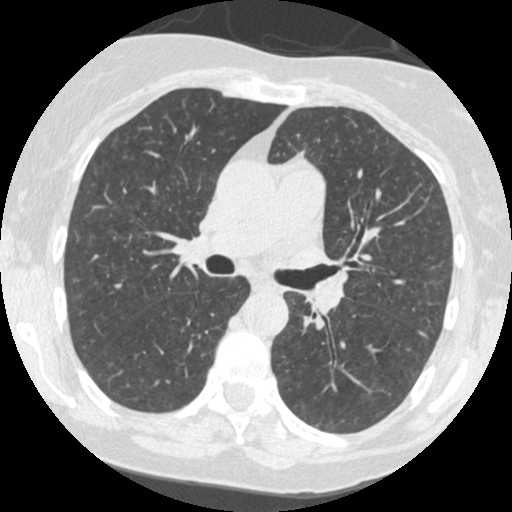
One axial slice (264 of 484, counting up from the lowest) of a chest CT acquired at 120 kVp with the STANDARD kernel; the image is 300 mm wide and the slice is 1.25 mm thick.
Pulmonary nodule outlined by all four readers, two of them on this slice; box left=417, top=330, right=428, bottom=338 (the union of the readers' outlines on this slice); longest diameter on this slice 5.0–7.6 mm across the two outlines. The readers' ratings, as ranges where they differ, for the whole nodule: texture 5/5 (solid) from all four readers; margin from 4/5 to 5/5 (circumscribed) across the four readers; sphericity from 3/5 (ovoid) to 4/5 across the four readers; calcification absent, all four readers agreeing; internal structure soft tissue, all four readers agreeing; subtlety 4–5/5 (the readers disagree); malignancy likelihood from 2/5 to 4/5 across the four readers. Scale key (1–5): texture non-solid→solid, margin indistinct→circumscribed, sphericity linear→round, subtlety extremely subtle→obvious, malignancy likelihood highly unlikely→highly suspicious of cancer. Box edges are in pixels from the top-left corner of the image.